Chest CT, axial plane, 135 kVp, kernel FC03. Slice 153/183 from the bottom of the scan; thickness 2.00 mm; image width 484 mm.
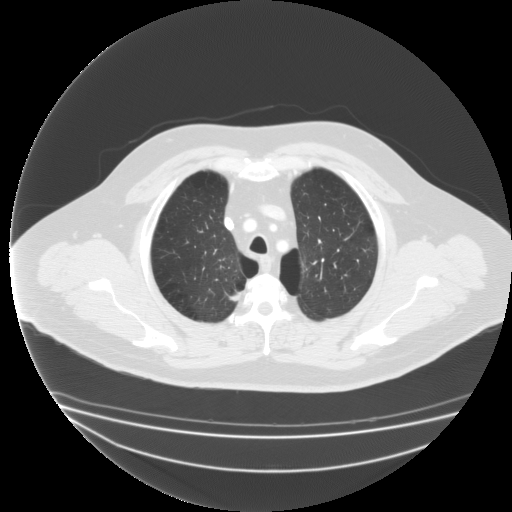
Pulmonary nodule, outlined by three of the four readers. Box on this slice left=229, top=291, right=241, bottom=301, the union of the readers' outlines on this slice; median longest diameter on this slice 11.0 mm (readers' outlines 9.5–13.1 mm). Ratings, median across the readers with their spread, for the whole nodule: texture 5/5 (solid) from all three readers; median margin 3/5 (readers ranged 3/5 to 4/5); sphericity 4/5, all three readers agreeing; calcification absent, all three readers agreeing; internal structure soft tissue, all three readers agreeing; median subtlety 5/5 (readers ranged 4–5); malignancy likelihood 4/5 from all three readers. Scale key (1–5): texture non-solid→solid, margin indistinct→circumscribed, sphericity linear→round, subtlety extremely subtle→obvious, malignancy likelihood highly unlikely→highly suspicious of cancer. Box edges are in pixels from the top-left corner of the image.